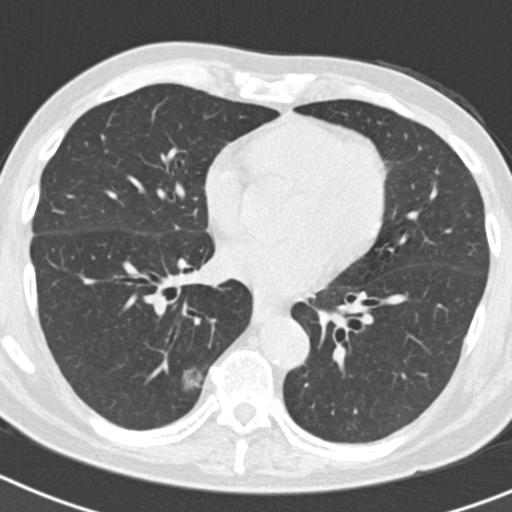
Slice 90/186 of a chest CT, counting up from the lowest; image width 300 mm, slice thickness 2.00 mm. Pulmonary nodule, outlined by one of the four readers. Box on this slice left=181, top=369, right=203, bottom=390, that reader's outline on this slice; longest diameter on this slice 14.8 mm. Ratings by that reader, for the whole nodule: texture 1/5 (non-solid); margin 2/5; sphericity 4/5; calcification absent; internal structure soft tissue; subtlety 5/5; malignancy likelihood 3/5. Scale key (1–5): texture non-solid→solid, margin indistinct→circumscribed, sphericity linear→round, subtlety extremely subtle→obvious, malignancy likelihood highly unlikely→highly suspicious of cancer. Box edges are in pixels from the top-left corner of the image.
Acquired at 120 kVp and reconstructed with the B30f kernel.